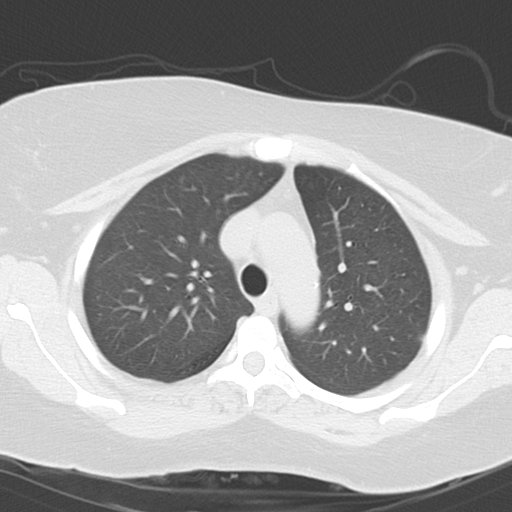
Axial chest CT slice 80 of 101 (counted from the lowest slice); tube voltage 120 kVp, convolution kernel B45f; slices 3.00 mm thick, image width 300 mm.
Pulmonary nodule, outlined by two of the four readers, one of them on this slice. Box on this slice left=419, top=335, right=423, bottom=341, the one reader's outline on this slice; longest diameter on this slice 4.2 mm. Ratings, median across the readers with their spread, for the whole nodule: texture 5/5 (solid) from both readers; margin 5/5 (circumscribed), both readers agreeing; sphericity 4/5 at the median of two readers, spread 3/5 (ovoid) to 5/5 (round); calcification absent, both readers agreeing; internal structure soft tissue, both readers agreeing; subtlety 4.5/5 at the median of two readers, spread 4–5; median malignancy likelihood 2.5/5 (readers ranged 2–3). Scale key (1–5): texture non-solid→solid, margin indistinct→circumscribed, sphericity linear→round, subtlety extremely subtle→obvious, malignancy likelihood highly unlikely→highly suspicious of cancer. Box edges are in pixels from the top-left corner of the image.